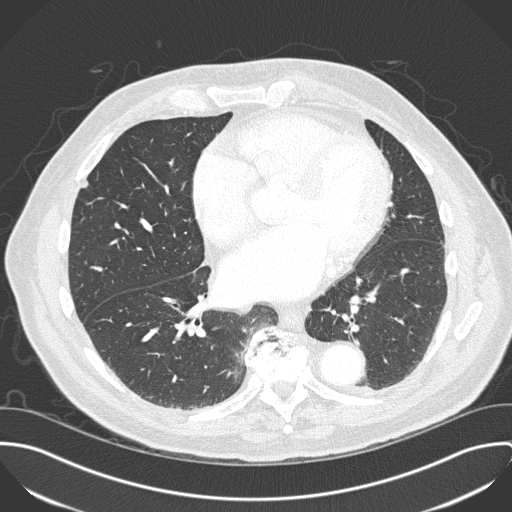
One axial slice (138 of 330, counting up from the lowest) of a chest CT acquired at 120 kVp with the B45f kernel; the image is 390 mm wide and the slice is 1.00 mm thick.
Pulmonary nodule, outlined by two of the four readers. Box on this slice left=80, top=179, right=88, bottom=188, the union of the readers' outlines on this slice; the two outlines give a longest diameter on this slice between 7.0 and 8.7 mm. The readers' ratings, as ranges where they differ, for the whole nodule: texture 5/5 (solid) from both readers; margin from 4/5 to 5/5 (circumscribed) across the two readers; sphericity from 3/5 (ovoid) to 4/5 across the two readers; calcification absent, both readers agreeing; internal structure soft tissue from both readers; subtlety rated between 3 and 4 out of 5 by the two readers; malignancy likelihood 2–3/5 (the readers disagree). Scale key (1–5): texture non-solid→solid, margin indistinct→circumscribed, sphericity linear→round, subtlety extremely subtle→obvious, malignancy likelihood highly unlikely→highly suspicious of cancer. Box edges are in pixels from the top-left corner of the image.